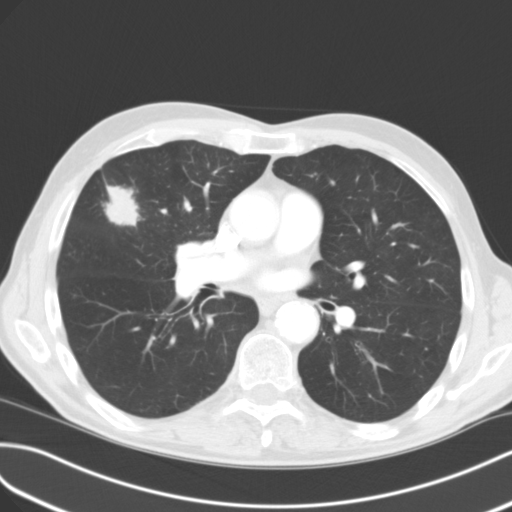
This is axial slice 61 of 114 (slice 1 is the lowest) of a chest CT; the image is 353 mm wide and the slice is 3.00 mm thick. Pulmonary nodule outlined by all four readers; box left=101, top=184, right=141, bottom=228 (the union of the readers' outlines on this slice); median longest diameter on this slice 35.3 mm (readers' outlines 33.7–36.1 mm). Ratings, median across the readers with their spread, for the whole nodule: median texture 4.5/5 (readers ranged 4/5 to 5/5 (solid)); median margin 4/5 (readers ranged 3/5 to 5/5 (circumscribed)); sphericity 3.5/5 at the median of four readers, spread 3/5 (ovoid) to 4/5; calcification absent, all four readers agreeing; internal structure soft tissue from all four readers; subtlety 5/5, all four readers agreeing; malignancy likelihood 4/5 at the median of four readers, spread 3–5. Scale key (1–5): texture non-solid→solid, margin indistinct→circumscribed, sphericity linear→round, subtlety extremely subtle→obvious, malignancy likelihood highly unlikely→highly suspicious of cancer. Box edges are in pixels from the top-left corner of the image.
Acquired at 120 kVp and reconstructed with the B31f kernel.